Axial chest CT slice 214 of 477 (counted from the lowest slice); tube voltage 120 kVp, convolution kernel STANDARD; slices 1.25 mm thick, image width 360 mm.
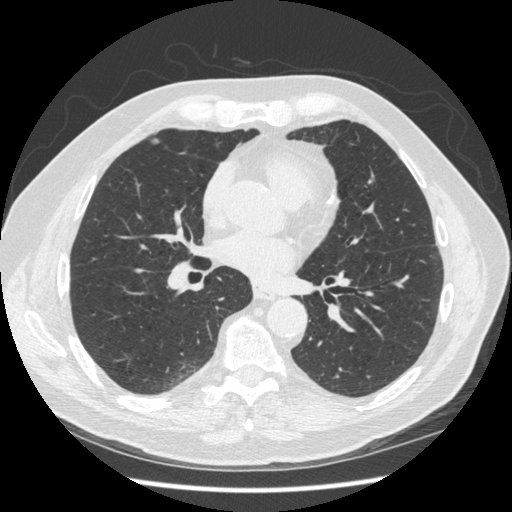
Pulmonary nodule, outlined by three of the four readers. Box on this slice left=150, top=137, right=160, bottom=145, the union of the readers' outlines on this slice; median longest diameter on this slice 7.6 mm (readers' outlines 7.0–7.6 mm). Median ratings and the readers' spread, for the whole nodule: texture 5/5 (solid) from all three readers; margin 5/5 (circumscribed) at the median of three readers, spread 3/5 to 5/5 (circumscribed); sphericity 4/5 at the median of three readers, spread 3/5 (ovoid) to 5/5 (round); calcification absent from all three readers; internal structure soft tissue from all three readers; median subtlety 4/5 (readers ranged 3–5); malignancy likelihood 3/5 at the median of three readers, spread 2–3. Scale key (1–5): texture non-solid→solid, margin indistinct→circumscribed, sphericity linear→round, subtlety extremely subtle→obvious, malignancy likelihood highly unlikely→highly suspicious of cancer. Box edges are in pixels from the top-left corner of the image.